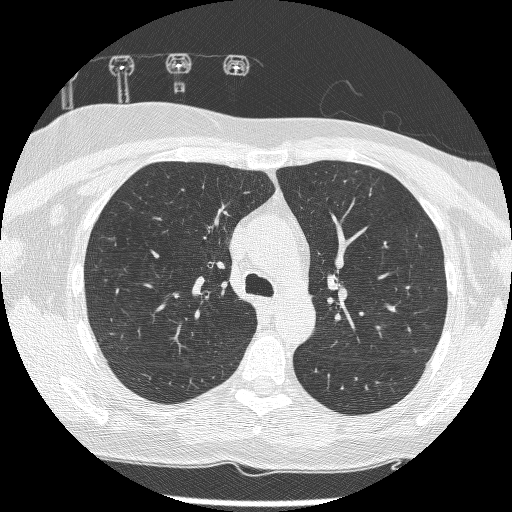
One axial slice (137 of 209, counting up from the lowest) of a chest CT acquired at 120 kVp with the BONE kernel; the image is 316 mm wide and the slice is 1.25 mm thick.
The readers outlined no nodule of 3 mm or more on this slice.